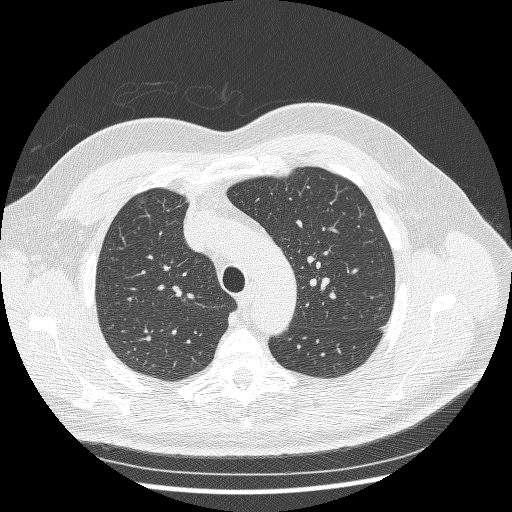
One axial slice (196 of 250, counting up from the lowest) of a chest CT acquired at 120 kVp with the BONE kernel; the image is 369 mm wide and the slice is 1.25 mm thick.
Pulmonary nodule at left=138, top=197, right=146, bottom=204 (box = the union of the readers' outlines on this slice), outlined by three of the four readers, two of them on this slice; longest diameter on this slice 6.4 mm on average over the two outlines (5.6–7.2 mm). Ratings, by the readers' most common answer with dissent counted, for the whole nodule: texture 1/5 (non-solid), all three readers agreeing; margin 1/5 (indistinct) by two of three readers; the rest gave 2/5 (one); sphericity 3/5 (ovoid) by two of three readers; the rest gave 2/5 (one); calcification absent from all three readers; internal structure soft tissue, all three readers agreeing; subtlety 1/5 by two of three readers; the rest gave 3/5 (one); most readers (two of three) put malignancy likelihood at 3/5, others 4/5 (one). Scale key (1–5): texture non-solid→solid, margin indistinct→circumscribed, sphericity linear→round, subtlety extremely subtle→obvious, malignancy likelihood highly unlikely→highly suspicious of cancer. Box edges are in pixels from the top-left corner of the image.